Chest CT, axial plane, 140 kVp, kernel STANDARD. Slice 445/501 from the bottom of the scan; thickness 1.25 mm; image width 360 mm.
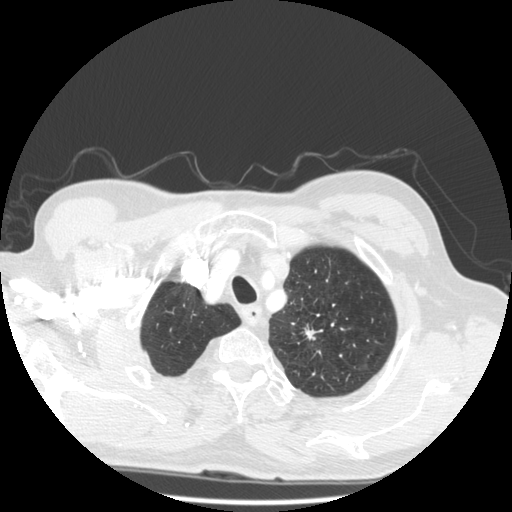
Pulmonary nodule outlined by three of the four readers; box left=304, top=324, right=323, bottom=340 (the union of the readers' outlines on this slice); longest diameter on this slice 10.9 mm on average over the three outlines (8.9–13.7 mm). The readers' prevailing ratings and who disagreed, for the whole nodule: texture 5/5 (solid) by two of three readers; the rest gave 4/5 (one); margin split among the readers: 1/5 (indistinct) (one), 3/5 (one), 5/5 (circumscribed) (one); sphericity split among the readers: 2/5 (one), 3/5 (ovoid) (one), 5/5 (round) (one); calcification absent from all three readers; internal structure soft tissue, all three readers agreeing; subtlety 5/5, all three readers agreeing; malignancy likelihood 5/5 by two of three readers; the rest gave 4/5 (one). Scale key (1–5): texture non-solid→solid, margin indistinct→circumscribed, sphericity linear→round, subtlety extremely subtle→obvious, malignancy likelihood highly unlikely→highly suspicious of cancer. Box edges are in pixels from the top-left corner of the image.